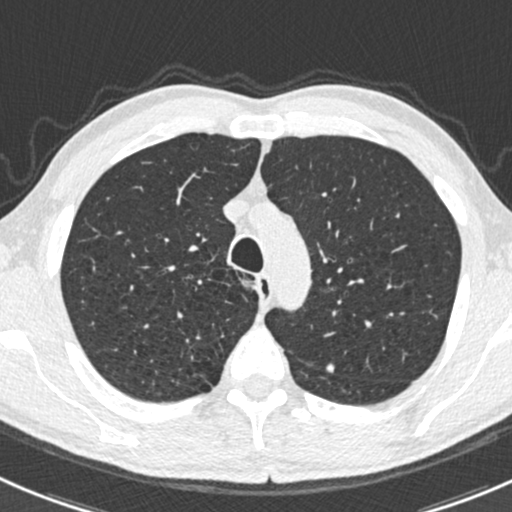
Axial slice 428 of 538 of a chest CT (slice 1 is the lowest), reconstructed with the B30f kernel at 120 kVp; 0.75 mm slice thickness and 310 mm image width.
Pulmonary nodule at left=325, top=362, right=336, bottom=374 (box = the union of the readers' outlines on this slice), outlined by all four readers; the four outlines give a longest diameter on this slice between 6.0 and 7.5 mm. The readers' ratings, as ranges where they differ, for the whole nodule: texture 5/5 (solid) from all four readers; margin from 4/5 to 5/5 (circumscribed) across the four readers; sphericity from 4/5 to 5/5 (round) across the four readers; calcification: solid calcification (three), absent (one); internal structure soft tissue from all four readers; subtlety rated between 2 and 5 out of 5 by the four readers; malignancy likelihood 1/5, all four readers agreeing. Scale key (1–5): texture non-solid→solid, margin indistinct→circumscribed, sphericity linear→round, subtlety extremely subtle→obvious, malignancy likelihood highly unlikely→highly suspicious of cancer. Box edges are in pixels from the top-left corner of the image.